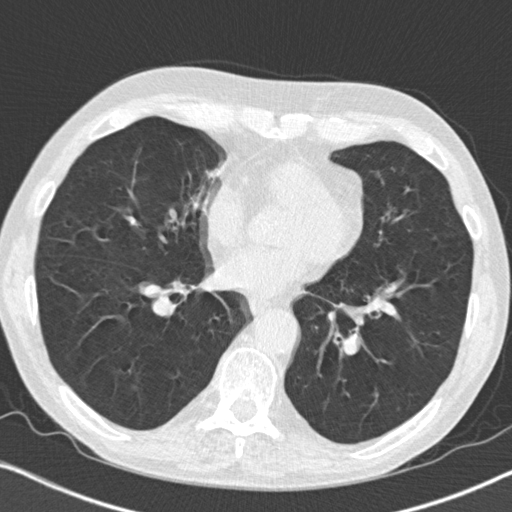
Slice 366/764 of a chest CT, counting up from the lowest; image width 331 mm, slice thickness 1.00 mm. This slice carries no reader outline of a nodule 3 mm or larger.
Tube voltage 120 kVp; convolution kernel B31f.